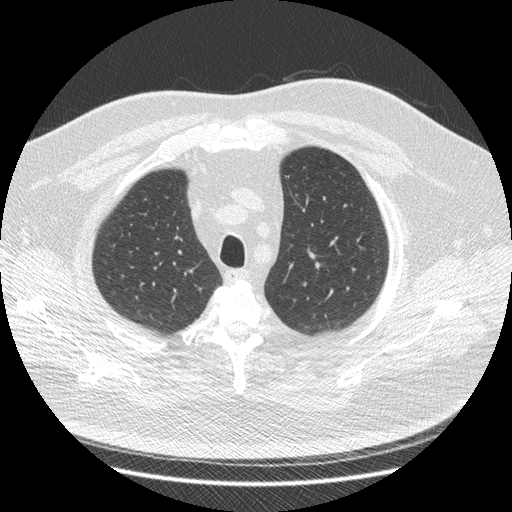
Axial chest CT slice 349 of 426 (counted from the lowest slice); tube voltage 120 kVp, convolution kernel STANDARD; slices 1.25 mm thick, image width 380 mm.
Pulmonary nodule outlined by three of the four readers, one of them on this slice; box left=285, top=175, right=291, bottom=178 (the one reader's outline on this slice); longest diameter on this slice 4.7 mm. The readers' ratings, as ranges where they differ, for the whole nodule: texture 5/5 (solid) from all three readers; margin 5/5 (circumscribed) from all three readers; sphericity from 2/5 to 4/5 across the three readers; calcification solid calcification from all three readers; internal structure soft tissue, all three readers agreeing; subtlety 4–5/5 (the readers disagree); malignancy likelihood 1/5, all three readers agreeing. Scale key (1–5): texture non-solid→solid, margin indistinct→circumscribed, sphericity linear→round, subtlety extremely subtle→obvious, malignancy likelihood highly unlikely→highly suspicious of cancer. Box edges are in pixels from the top-left corner of the image.